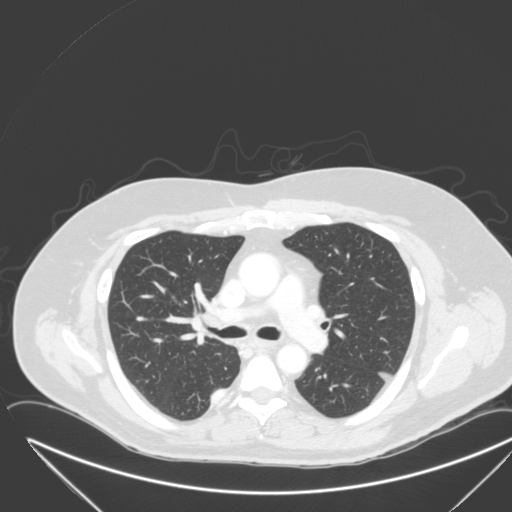
Axial chest CT slice 199 of 315 (counted from the lowest slice); tube voltage 120 kVp, convolution kernel B; slices 2.00 mm thick, image width 425 mm.
Pulmonary nodule outlined by one of the four readers; box left=211, top=390, right=226, bottom=403 (that reader's outline on this slice); longest diameter on this slice 15.9 mm. Ratings by that reader, for the whole nodule: texture 5/5 (solid); margin 4/5; sphericity 2/5; calcification absent; internal structure soft tissue; subtlety 5/5; malignancy likelihood 4/5. Scale key (1–5): texture non-solid→solid, margin indistinct→circumscribed, sphericity linear→round, subtlety extremely subtle→obvious, malignancy likelihood highly unlikely→highly suspicious of cancer. Box edges are in pixels from the top-left corner of the image.